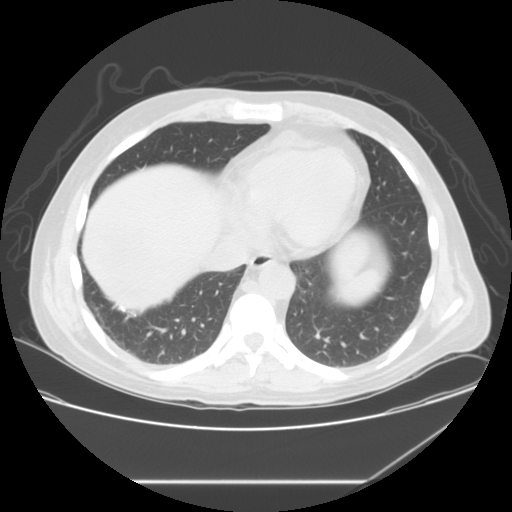
Chest CT, axial plane, 120 kVp, kernel STANDARD. Slice 60/133 from the bottom of the scan; thickness 2.50 mm; image width 400 mm.
Pulmonary nodule at left=121, top=307, right=125, bottom=311 (box = that reader's outline on this slice), outlined by one of the four readers; longest diameter on this slice 4.4 mm. That reader's ratings, for the whole nodule: texture 5/5 (solid); margin 5/5 (circumscribed); sphericity 2/5; calcification solid calcification; internal structure soft tissue; subtlety 2/5; malignancy likelihood 1/5. Scale key (1–5): texture non-solid→solid, margin indistinct→circumscribed, sphericity linear→round, subtlety extremely subtle→obvious, malignancy likelihood highly unlikely→highly suspicious of cancer. Box edges are in pixels from the top-left corner of the image.